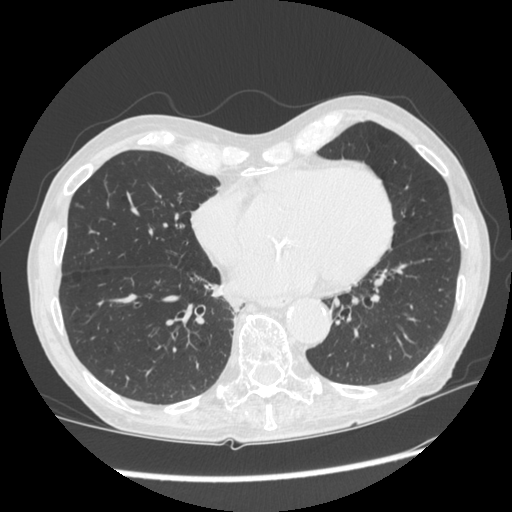
One axial slice (108 of 301, counting up from the lowest) of a chest CT acquired at 120 kVp with the STANDARD kernel; the image is 350 mm wide and the slice is 1.25 mm thick.
Pulmonary nodule at left=74, top=202, right=84, bottom=208 (box = the one reader's outline on this slice), outlined by all four readers, one of them on this slice; longest diameter on this slice 7.4 mm. The readers' ratings, as ranges where they differ, for the whole nodule: texture from 3/5 (part-solid) to 5/5 (solid) across the four readers; margin from 2/5 to 5/5 (circumscribed) across the four readers; sphericity from 2/5 to 4/5 across the four readers; calcification absent from all four readers; internal structure soft tissue from all four readers; subtlety rated between 3 and 4 out of 5 by the four readers; malignancy likelihood from 2/5 to 3/5 across the four readers. Scale key (1–5): texture non-solid→solid, margin indistinct→circumscribed, sphericity linear→round, subtlety extremely subtle→obvious, malignancy likelihood highly unlikely→highly suspicious of cancer. Box edges are in pixels from the top-left corner of the image.